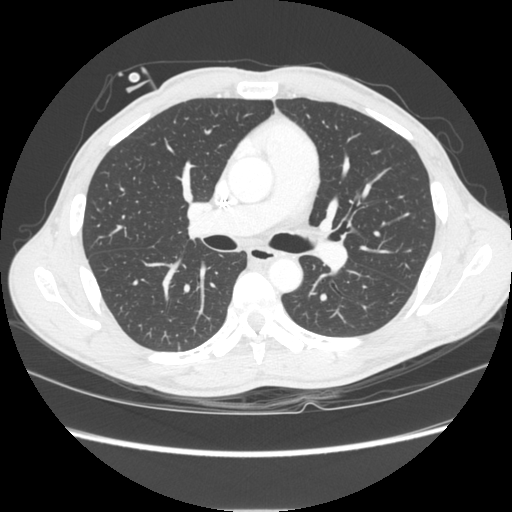
Chest CT, axial plane, 120 kVp, kernel STANDARD. Slice 154/261 from the bottom of the scan; thickness 1.25 mm; image width 350 mm.
Pulmonary nodule at left=177, top=342, right=181, bottom=351 (box = the one reader's outline on this slice), outlined by all four readers, one of them on this slice; longest diameter on this slice 6.3 mm. The readers' ratings, as ranges where they differ, for the whole nodule: texture 5/5 (solid), all four readers agreeing; margin from 4/5 to 5/5 (circumscribed) across the four readers; sphericity from 3/5 (ovoid) to 5/5 (round) across the four readers; calcification absent from all four readers; internal structure soft tissue from all four readers; subtlety rated between 3 and 5 out of 5 by the four readers; malignancy likelihood 2–5/5 (the readers disagree). Scale key (1–5): texture non-solid→solid, margin indistinct→circumscribed, sphericity linear→round, subtlety extremely subtle→obvious, malignancy likelihood highly unlikely→highly suspicious of cancer. Box edges are in pixels from the top-left corner of the image.